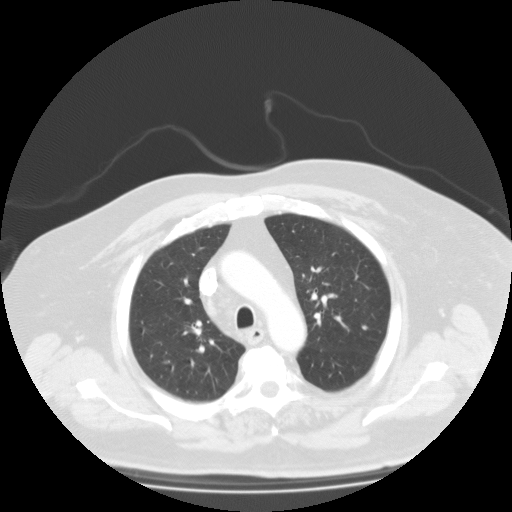
Slice 89/123 of a chest CT, counting up from the lowest; image width 449 mm, slice thickness 3.00 mm. Pulmonary nodule at left=362, top=325, right=367, bottom=330 (box = the union of the readers' outlines on this slice), outlined by two of the four readers; median longest diameter on this slice 5.4 mm (readers' outlines 5.1–5.6 mm). Median ratings and the readers' spread, for the whole nodule: texture 5/5 (solid), both readers agreeing; median margin 4.5/5 (readers ranged 4/5 to 5/5 (circumscribed)); sphericity 3.5/5 at the median of two readers, spread 3/5 (ovoid) to 4/5; calcification split among the readers: central calcification (one), absent (one); internal structure soft tissue from both readers; subtlety 4.5/5 at the median of two readers, spread 4–5; median malignancy likelihood 1.5/5 (readers ranged 1–2). Scale key (1–5): texture non-solid→solid, margin indistinct→circumscribed, sphericity linear→round, subtlety extremely subtle→obvious, malignancy likelihood highly unlikely→highly suspicious of cancer. Box edges are in pixels from the top-left corner of the image.
Scan settings: 135 kVp, FC01 reconstruction kernel.